Chest CT, axial plane, 120 kVp, kernel LUNG. Slice 37/238 from the bottom of the scan; thickness 1.25 mm; image width 380 mm.
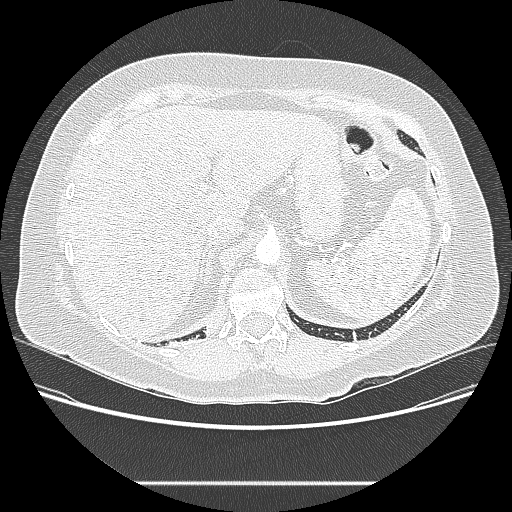
Pulmonary nodule outlined by three of the four readers, one of them on this slice; box left=206, top=319, right=218, bottom=335 (the one reader's outline on this slice); longest diameter on this slice 14.0 mm. The readers' ratings, as ranges where they differ, for the whole nodule: texture 5/5 (solid), all three readers agreeing; margin from 4/5 to 5/5 (circumscribed) across the three readers; sphericity 3/5 (ovoid) from all three readers; calcification absent, all three readers agreeing; internal structure soft tissue from all three readers; subtlety from 3/5 to 4/5 across the three readers; malignancy likelihood 3/5, all three readers agreeing. Scale key (1–5): texture non-solid→solid, margin indistinct→circumscribed, sphericity linear→round, subtlety extremely subtle→obvious, malignancy likelihood highly unlikely→highly suspicious of cancer. Box edges are in pixels from the top-left corner of the image.